Chest CT, axial plane, 120 kVp, kernel B30f. Slice 356/493 from the bottom of the scan; thickness 0.75 mm; image width 390 mm.
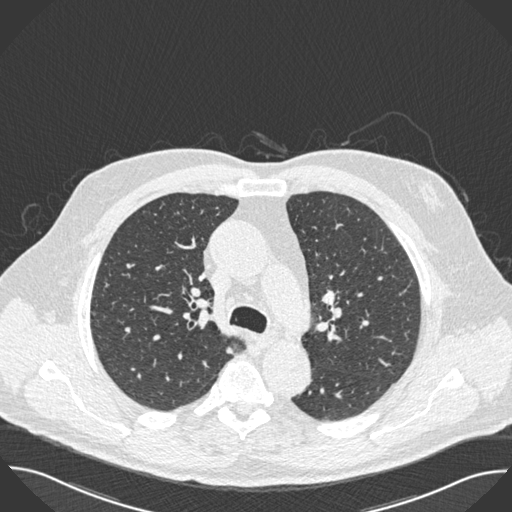
Pulmonary nodule outlined by two of the four readers; box left=226, top=346, right=234, bottom=354 (the union of the readers' outlines on this slice); median longest diameter on this slice 6.3 mm (readers' outlines 5.5–7.2 mm). Ratings, median across the readers with their spread, for the whole nodule: texture 5/5 (solid) from both readers; margin 4/5, both readers agreeing; sphericity 3/5 (ovoid) from both readers; calcification absent from both readers; internal structure soft tissue from both readers; subtlety 4/5 from both readers; median malignancy likelihood 2.5/5 (readers ranged 2–3). Scale key (1–5): texture non-solid→solid, margin indistinct→circumscribed, sphericity linear→round, subtlety extremely subtle→obvious, malignancy likelihood highly unlikely→highly suspicious of cancer. Box edges are in pixels from the top-left corner of the image.